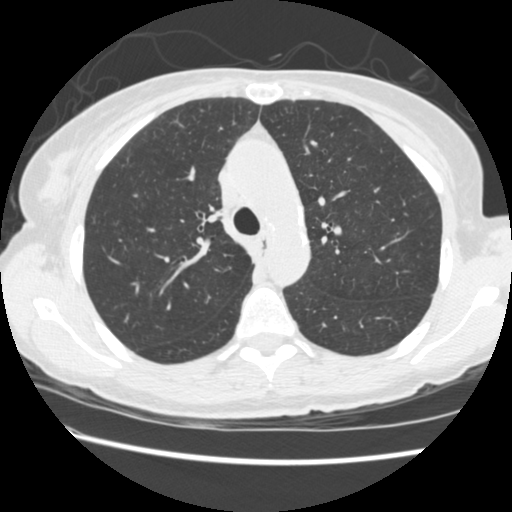
Chest CT, axial plane, 120 kVp, kernel STANDARD. Slice 354/519 from the bottom of the scan; thickness 1.25 mm; image width 320 mm.
No nodule of 3 mm or larger was outlined by any of the four readers on this slice.